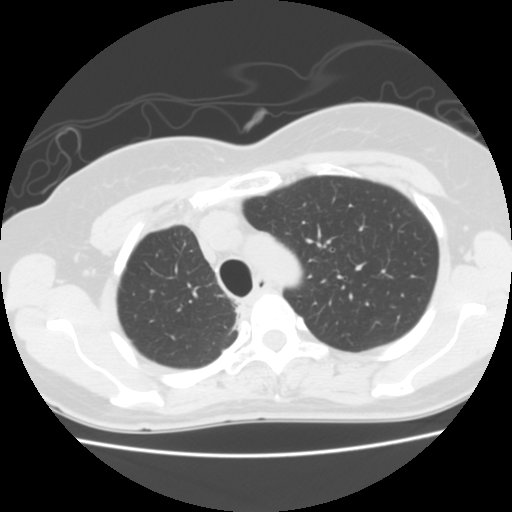
Chest CT, axial plane, 120 kVp, kernel STANDARD. Slice 116/141 from the bottom of the scan; thickness 2.50 mm; image width 300 mm.
None of the four readers outlined a nodule of 3 mm or more on this slice.